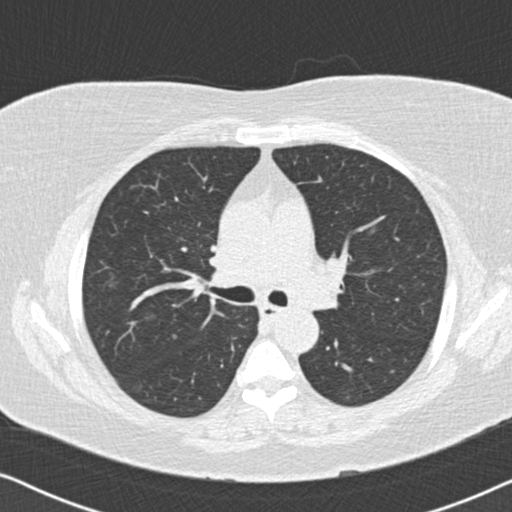
Axial slice 124 of 177 of a chest CT (slice 1 is the lowest), reconstructed with the B30f kernel at 120 kVp; 2.00 mm slice thickness and 329 mm image width.
Two pulmonary nodules on this slice, listed from the image's left to its right. (1) Pulmonary nodule at left=106, top=273, right=118, bottom=287 (box = the one reader's outline on this slice), outlined by two of the four readers, one of them on this slice; longest diameter on this slice 9.6 mm. The readers' prevailing ratings and who disagreed, for the whole nodule: texture 1/5 (non-solid), both readers agreeing; margin split among the readers: 1/5 (indistinct) (one), 2/5 (one); sphericity split among the readers: 4/5 (one), 5/5 (round) (one); calcification absent, both readers agreeing; internal structure soft tissue, both readers agreeing; subtlety split among the readers: 1/5 (one), 3/5 (one); malignancy likelihood 3/5, both readers agreeing. (2) Pulmonary nodule at left=147, top=314, right=156, bottom=320 (box = the one reader's outline on this slice), outlined by two of the four readers, one of them on this slice; longest diameter on this slice 6.1 mm. Ratings, by the readers' most common answer with dissent counted, for the whole nodule: texture 1/5 (non-solid) from both readers; margin 1/5 (indistinct) from both readers; sphericity split among the readers: 2/5 (one), 5/5 (round) (one); calcification absent from both readers; internal structure soft tissue from both readers; subtlety split among the readers: 1/5 (one), 3/5 (one); malignancy likelihood 3/5 from both readers. Scale key (1–5): texture non-solid→solid, margin indistinct→circumscribed, sphericity linear→round, subtlety extremely subtle→obvious, malignancy likelihood highly unlikely→highly suspicious of cancer. Box edges are in pixels from the top-left corner of the image.